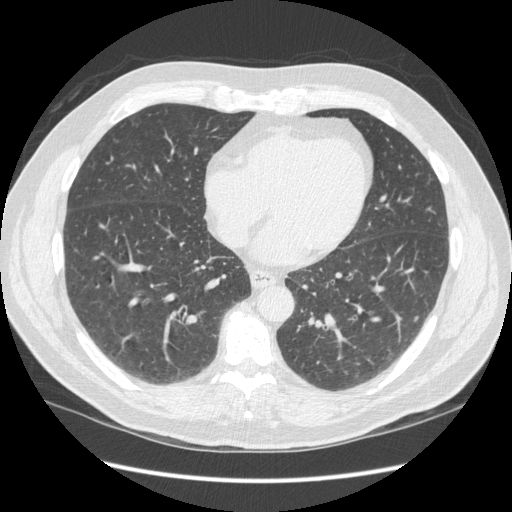
One axial slice (171 of 449, counting up from the lowest) of a chest CT acquired at 120 kVp with the STANDARD kernel; the image is 380 mm wide and the slice is 1.25 mm thick.
Pulmonary nodule, outlined by one of the four readers. Box on this slice left=415, top=317, right=418, bottom=321, that reader's outline on this slice; longest diameter on this slice 3.7 mm. That reader's ratings, for the whole nodule: texture 5/5 (solid); margin 5/5 (circumscribed); sphericity 5/5 (round); calcification absent; internal structure soft tissue; subtlety 2/5; malignancy likelihood 2/5. Scale key (1–5): texture non-solid→solid, margin indistinct→circumscribed, sphericity linear→round, subtlety extremely subtle→obvious, malignancy likelihood highly unlikely→highly suspicious of cancer. Box edges are in pixels from the top-left corner of the image.